Axial chest CT slice 169 of 258 (counted from the lowest slice); tube voltage 120 kVp, convolution kernel STANDARD; slices 1.25 mm thick, image width 440 mm.
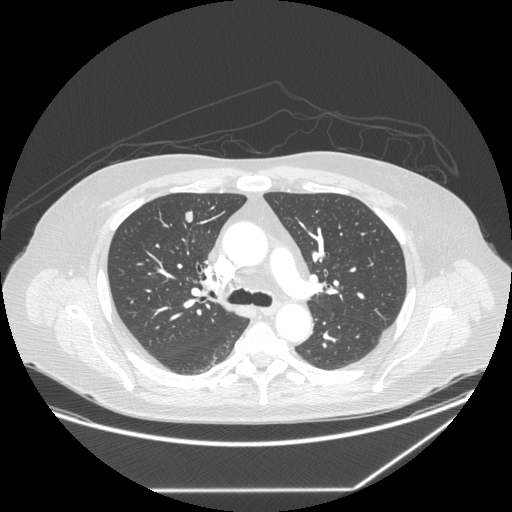
Pulmonary nodule outlined by all four readers; box left=185, top=210, right=193, bottom=223 (the union of the readers' outlines on this slice); median longest diameter on this slice 10.9 mm (readers' outlines 10.6–11.7 mm). Ratings, median across the readers with their spread, for the whole nodule: texture 5/5 (solid), all four readers agreeing; median margin 5/5 (circumscribed) (readers ranged 4/5 to 5/5 (circumscribed)); sphericity 3/5 (ovoid) at the median of four readers, spread 3/5 (ovoid) to 5/5 (round); calcification absent, all four readers agreeing; internal structure soft tissue, all four readers agreeing; subtlety 4.5/5 at the median of four readers, spread 3–5; median malignancy likelihood 3/5 (readers ranged 2–4). Scale key (1–5): texture non-solid→solid, margin indistinct→circumscribed, sphericity linear→round, subtlety extremely subtle→obvious, malignancy likelihood highly unlikely→highly suspicious of cancer. Box edges are in pixels from the top-left corner of the image.